Axial chest CT slice 248 of 481 (counted from the lowest slice); tube voltage 120 kVp, convolution kernel STANDARD; slices 1.25 mm thick, image width 340 mm.
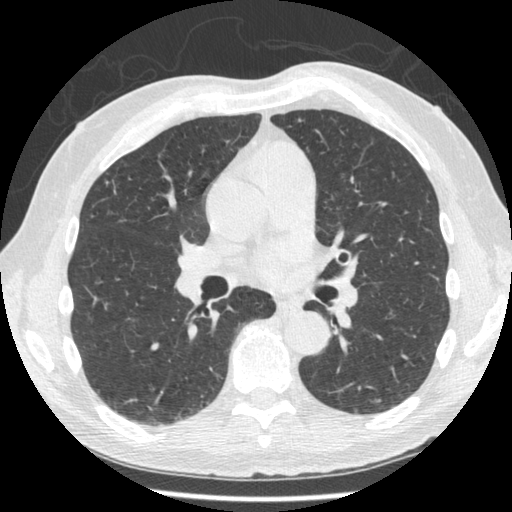
Pulmonary nodule at left=296, top=118, right=301, bottom=123 (box = that reader's outline on this slice), outlined by one of the four readers; longest diameter on this slice 4.3 mm. That reader's ratings, for the whole nodule: texture 5/5 (solid); margin 5/5 (circumscribed); sphericity 3/5 (ovoid); calcification absent; internal structure soft tissue; subtlety 4/5; malignancy likelihood 3/5. Scale key (1–5): texture non-solid→solid, margin indistinct→circumscribed, sphericity linear→round, subtlety extremely subtle→obvious, malignancy likelihood highly unlikely→highly suspicious of cancer. Box edges are in pixels from the top-left corner of the image.